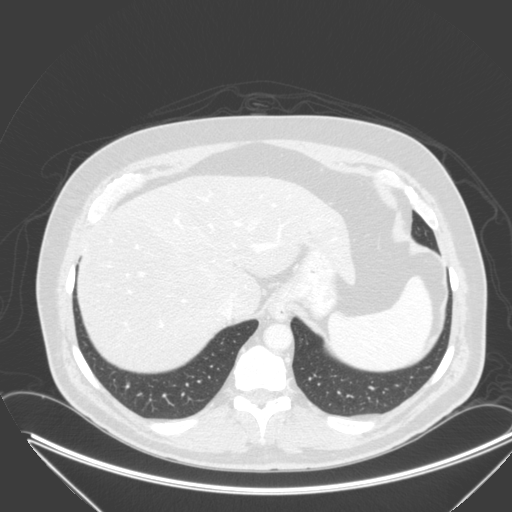
This is axial slice 66 of 315 (slice 1 is the lowest) of a chest CT; the image is 425 mm wide and the slice is 2.00 mm thick. Pulmonary nodule outlined by three of the four readers, one of them on this slice; box left=127, top=381, right=130, bottom=385 (the one reader's outline on this slice); longest diameter on this slice 4.2 mm. The readers' ratings, as ranges where they differ, for the whole nodule: texture 5/5 (solid) from all three readers; margin from 4/5 to 5/5 (circumscribed) across the three readers; sphericity from 3/5 (ovoid) to 5/5 (round) across the three readers; calcification absent from all three readers; internal structure soft tissue, all three readers agreeing; subtlety 3–5/5 (the readers disagree); malignancy likelihood rated between 2 and 3 out of 5 by the three readers. Scale key (1–5): texture non-solid→solid, margin indistinct→circumscribed, sphericity linear→round, subtlety extremely subtle→obvious, malignancy likelihood highly unlikely→highly suspicious of cancer. Box edges are in pixels from the top-left corner of the image.
Scan settings: 120 kVp, B reconstruction kernel.